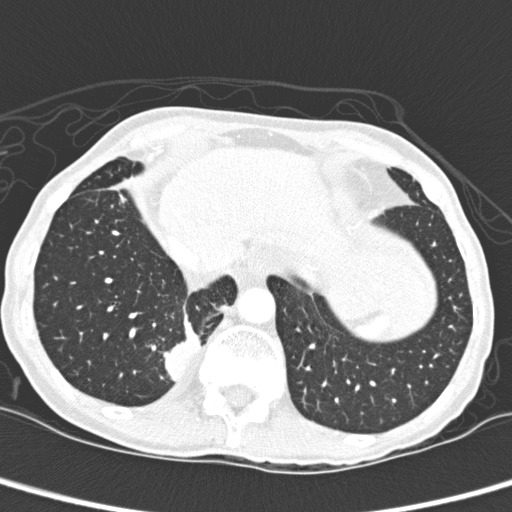
Axial slice 52 of 280 of a chest CT (slice 1 is the lowest), reconstructed with the D kernel at 120 kVp; 1.00 mm slice thickness and 289 mm image width.
Pulmonary nodule at left=165, top=319, right=200, bottom=380 (box = the union of the readers' outlines on this slice), outlined by two of the four readers; longest diameter on this slice 29.6–35.3 mm across the two outlines. The readers' ratings, as ranges where they differ, for the whole nodule: texture 5/5 (solid), both readers agreeing; margin 4/5 from both readers; sphericity 3/5 (ovoid) from both readers; calcification absent, both readers agreeing; internal structure soft tissue from both readers; subtlety 5/5 from both readers; malignancy likelihood 2–3/5 (the readers disagree). Scale key (1–5): texture non-solid→solid, margin indistinct→circumscribed, sphericity linear→round, subtlety extremely subtle→obvious, malignancy likelihood highly unlikely→highly suspicious of cancer. Box edges are in pixels from the top-left corner of the image.